Chest CT, axial plane, 120 kVp, kernel BONE. Slice 211/241 from the bottom of the scan; thickness 1.25 mm; image width 300 mm.
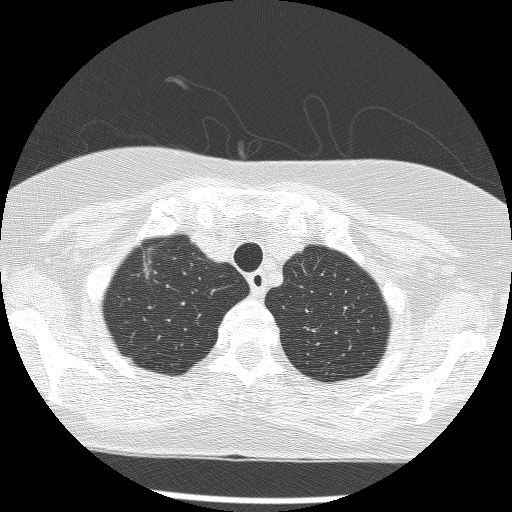
Pulmonary nodule outlined by all four readers, three of them on this slice; box left=143, top=246, right=154, bottom=279 (the union of the readers' outlines on this slice); median longest diameter on this slice 18.5 mm (readers' outlines 8.7–19.7 mm). Ratings, median across the readers with their spread, for the whole nodule: texture 1.5/5 at the median of four readers, spread 1/5 (non-solid) to 2/5; median margin 2/5 (readers ranged 2/5 to 3/5); median sphericity 3/5 (ovoid) (readers ranged 2/5 to 4/5); calcification absent, all four readers agreeing; internal structure soft tissue, all four readers agreeing; subtlety 4.5/5 at the median of four readers, spread 4–5; malignancy likelihood 5/5 at the median of four readers, spread 3–5. Scale key (1–5): texture non-solid→solid, margin indistinct→circumscribed, sphericity linear→round, subtlety extremely subtle→obvious, malignancy likelihood highly unlikely→highly suspicious of cancer. Box edges are in pixels from the top-left corner of the image.